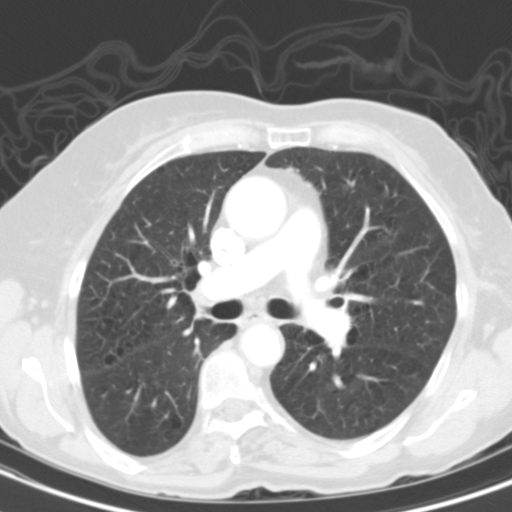
Axial slice 77 of 117 of a chest CT (slice 1 is the lowest), reconstructed with the B31s kernel at 130 kVp; 3.00 mm slice thickness and 290 mm image width.
The readers outlined no nodule of 3 mm or more on this slice.